Axial slice 141 of 238 of a chest CT (slice 1 is the lowest), reconstructed with the BONE kernel at 120 kVp; 1.25 mm slice thickness and 360 mm image width.
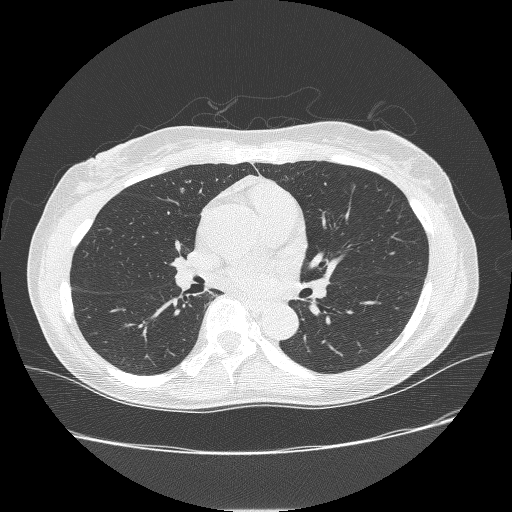
Two pulmonary nodules are outlined on this slice; from the image's left to its right: (1) Pulmonary nodule at left=180, top=188, right=185, bottom=193 (box = that reader's outline on this slice), outlined by one of the four readers; longest diameter on this slice 4.5 mm. Ratings by that reader, for the whole nodule: texture 1/5 (non-solid); margin 1/5 (indistinct); sphericity 4/5; calcification absent; internal structure soft tissue; subtlety 2/5; malignancy likelihood 4/5. (2) Pulmonary nodule outlined by three of the four readers, one of them on this slice; box left=374, top=265, right=380, bottom=270 (the one reader's outline on this slice); longest diameter on this slice 5.1 mm. Ratings across the readers, for the whole nodule: texture from 1/5 (non-solid) to 2/5 across the three readers; margin from 1/5 (indistinct) to 2/5 across the three readers; sphericity from 4/5 to 5/5 (round) across the three readers; calcification absent from all three readers; internal structure soft tissue from all three readers; subtlety rated between 3 and 4 out of 5 by the three readers; malignancy likelihood from 3/5 to 4/5 across the three readers. Scale key (1–5): texture non-solid→solid, margin indistinct→circumscribed, sphericity linear→round, subtlety extremely subtle→obvious, malignancy likelihood highly unlikely→highly suspicious of cancer. Box edges are in pixels from the top-left corner of the image.